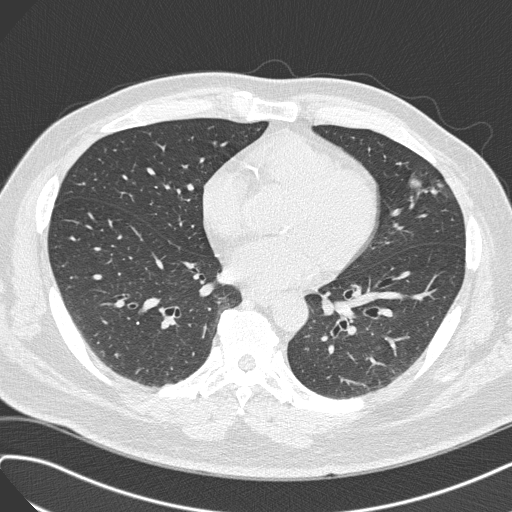
Axial slice 142 of 308 of a chest CT (slice 1 is the lowest), reconstructed with the B45f kernel at 120 kVp; 1.00 mm slice thickness and 360 mm image width.
Pulmonary nodule, outlined by all four readers. Box on this slice left=408, top=173, right=423, bottom=191, the union of the readers' outlines on this slice; longest diameter on this slice 10.7 mm on average over the four outlines (7.9–12.1 mm). Ratings, by the readers' most common answer with dissent counted, for the whole nodule: texture 5/5 (solid), all four readers agreeing; margin split among the readers: 4/5 (two), 5/5 (circumscribed) (two); sphericity split among the readers: 3/5 (ovoid) (two), 5/5 (round) (two); calcification absent, all four readers agreeing; internal structure soft tissue from all four readers; subtlety 5/5, all four readers agreeing; malignancy likelihood 3/5 by two of four readers; the rest gave 4/5 (one), 5/5 (one). Scale key (1–5): texture non-solid→solid, margin indistinct→circumscribed, sphericity linear→round, subtlety extremely subtle→obvious, malignancy likelihood highly unlikely→highly suspicious of cancer. Box edges are in pixels from the top-left corner of the image.